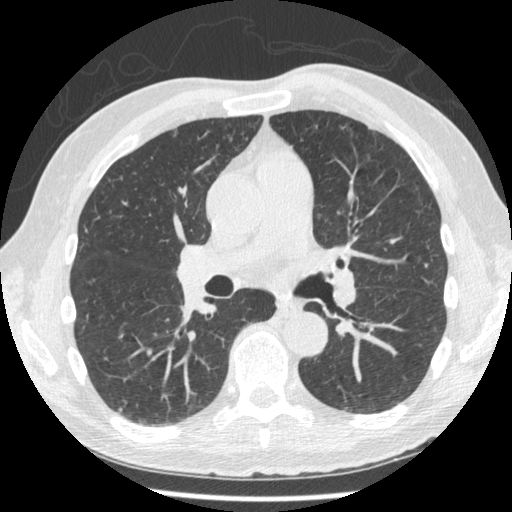
Axial slice 258 of 481 of a chest CT (slice 1 is the lowest), reconstructed with the STANDARD kernel at 120 kVp; 1.25 mm slice thickness and 340 mm image width.
Pulmonary nodule at left=340, top=125, right=347, bottom=130 (box = the one reader's outline on this slice), outlined by all four readers, one of them on this slice; longest diameter on this slice 5.1 mm. Ratings, by the readers' most common answer with dissent counted, for the whole nodule: texture split among the readers: 2/5 (two), 5/5 (solid) (two); margin split among the readers: 2/5 (two), 5/5 (circumscribed) (two); sphericity 3/5 (ovoid) by two of four readers; the rest gave 2/5 (one), 5/5 (round) (one); calcification absent, all four readers agreeing; internal structure soft tissue from all four readers; subtlety 3/5 by three of four readers; the rest gave 1/5 (one); malignancy likelihood 3/5 by two of four readers; the rest gave 1/5 (one), 2/5 (one). Scale key (1–5): texture non-solid→solid, margin indistinct→circumscribed, sphericity linear→round, subtlety extremely subtle→obvious, malignancy likelihood highly unlikely→highly suspicious of cancer. Box edges are in pixels from the top-left corner of the image.